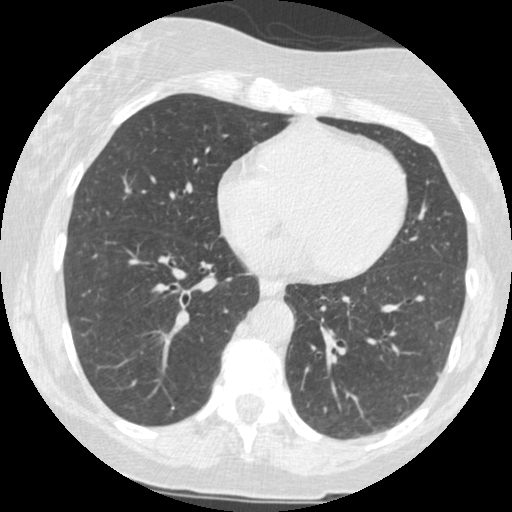
Axial chest CT slice 179 of 484 (counted from the lowest slice); 1.25 mm thick, image width 300 mm. Pulmonary nodule outlined by three of the four readers; box left=436, top=371, right=440, bottom=377 (the union of the readers' outlines on this slice); longest diameter on this slice 2.5–3.9 mm across the three outlines. The readers' ratings, as ranges where they differ, for the whole nodule: texture 5/5 (solid) from all three readers; margin from 4/5 to 5/5 (circumscribed) across the three readers; sphericity from 3/5 (ovoid) to 4/5 across the three readers; calcification absent from all three readers; internal structure soft tissue from all three readers; subtlety from 3/5 to 4/5 across the three readers; malignancy likelihood rated between 1 and 3 out of 5 by the three readers. Scale key (1–5): texture non-solid→solid, margin indistinct→circumscribed, sphericity linear→round, subtlety extremely subtle→obvious, malignancy likelihood highly unlikely→highly suspicious of cancer. Box edges are in pixels from the top-left corner of the image.
Tube voltage 120 kVp; convolution kernel STANDARD.